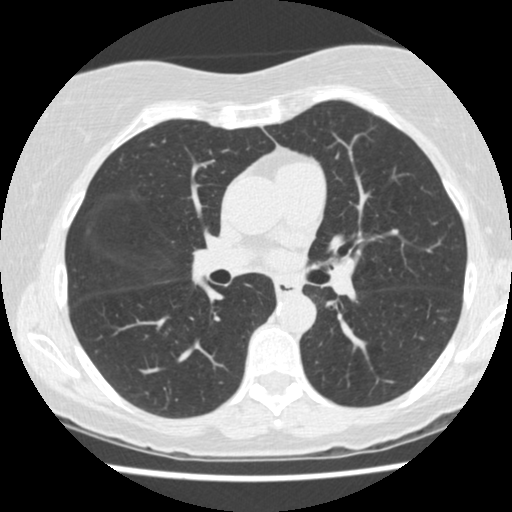
Chest CT, axial plane, 120 kVp, kernel STANDARD. Slice 248/458 from the bottom of the scan; thickness 1.25 mm; image width 300 mm.
Pulmonary nodule at left=86, top=230, right=89, bottom=235 (box = that reader's outline on this slice), outlined by one of the four readers; longest diameter on this slice 3.4 mm. Ratings by that reader, for the whole nodule: texture 1/5 (non-solid); margin 2/5; sphericity 4/5; calcification absent; internal structure soft tissue; subtlety 2/5; malignancy likelihood 2/5. Scale key (1–5): texture non-solid→solid, margin indistinct→circumscribed, sphericity linear→round, subtlety extremely subtle→obvious, malignancy likelihood highly unlikely→highly suspicious of cancer. Box edges are in pixels from the top-left corner of the image.